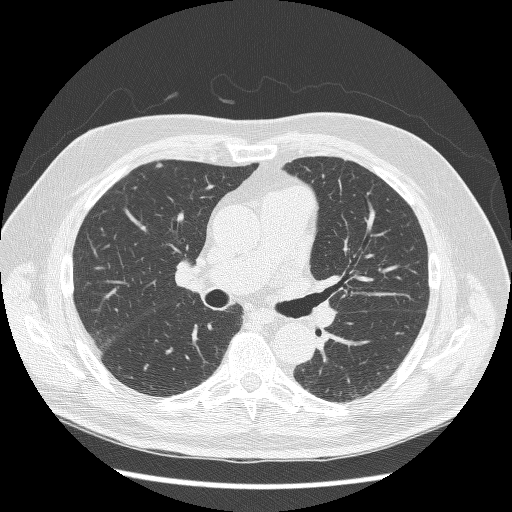
Axial chest CT slice 161 of 261 (counted from the lowest slice); tube voltage 120 kVp, convolution kernel BONE; slices 1.25 mm thick, image width 360 mm.
Pulmonary nodule at left=154, top=163, right=163, bottom=168 (box = the union of the readers' outlines on this slice), outlined by three of the four readers; longest diameter on this slice 5.8 mm on average over the three outlines (5.1–6.9 mm). Ratings, by the readers' most common answer with dissent counted, for the whole nodule: texture 5/5 (solid) by two of three readers; the rest gave 4/5 (one); most readers (two of three) put margin at 4/5, others 5/5 (circumscribed) (one); most readers (two of three) put sphericity at 3/5 (ovoid), others 4/5 (one); calcification absent from all three readers; internal structure soft tissue, all three readers agreeing; subtlety split among the readers: 1/5 (one), 3/5 (one), 4/5 (one); malignancy likelihood 3/5, all three readers agreeing. Scale key (1–5): texture non-solid→solid, margin indistinct→circumscribed, sphericity linear→round, subtlety extremely subtle→obvious, malignancy likelihood highly unlikely→highly suspicious of cancer. Box edges are in pixels from the top-left corner of the image.